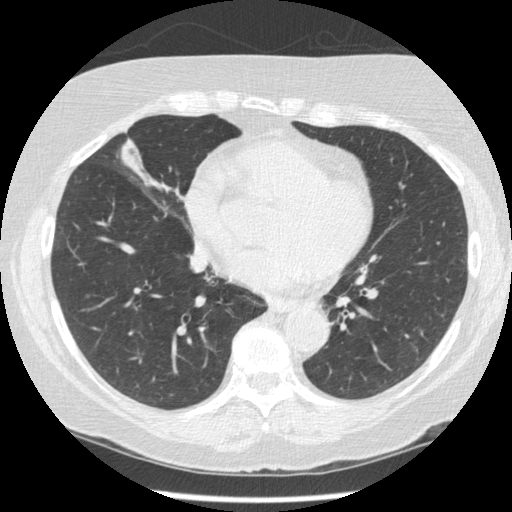
One axial slice (203 of 484, counting up from the lowest) of a chest CT acquired at 120 kVp with the STANDARD kernel; the image is 340 mm wide and the slice is 1.25 mm thick.
Pulmonary nodule at left=85, top=294, right=90, bottom=298 (box = that reader's outline on this slice), outlined by one of the four readers; longest diameter on this slice 4.3 mm. Ratings by that reader, for the whole nodule: texture 5/5 (solid); margin 4/5; sphericity 5/5 (round); calcification absent; internal structure soft tissue; subtlety 5/5; malignancy likelihood 3/5. Scale key (1–5): texture non-solid→solid, margin indistinct→circumscribed, sphericity linear→round, subtlety extremely subtle→obvious, malignancy likelihood highly unlikely→highly suspicious of cancer. Box edges are in pixels from the top-left corner of the image.